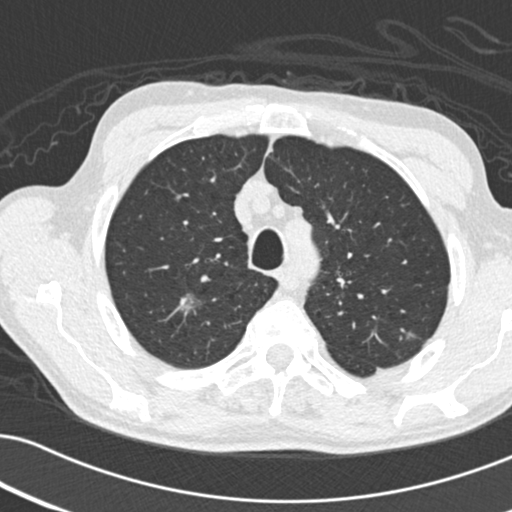
Axial chest CT slice 168 of 209 (counted from the lowest slice); tube voltage 120 kVp, convolution kernel B30f; slices 2.00 mm thick, image width 320 mm.
Pulmonary nodule, outlined by two of the four readers. Box on this slice left=180, top=293, right=202, bottom=312, the union of the readers' outlines on this slice; median longest diameter on this slice 14.8 mm (readers' outlines 14.0–15.7 mm). Median ratings and the readers' spread, for the whole nodule: median texture 2/5 (readers ranged 1/5 (non-solid) to 3/5 (part-solid)); margin 3/5 at the median of two readers, spread 2/5 to 4/5; sphericity 3/5 (ovoid) at the median of two readers, spread 2/5 to 4/5; calcification absent, both readers agreeing; internal structure soft tissue from both readers; subtlety 4/5 at the median of two readers, spread 3–5; malignancy likelihood 4/5 at the median of two readers, spread 3–5. Scale key (1–5): texture non-solid→solid, margin indistinct→circumscribed, sphericity linear→round, subtlety extremely subtle→obvious, malignancy likelihood highly unlikely→highly suspicious of cancer. Box edges are in pixels from the top-left corner of the image.